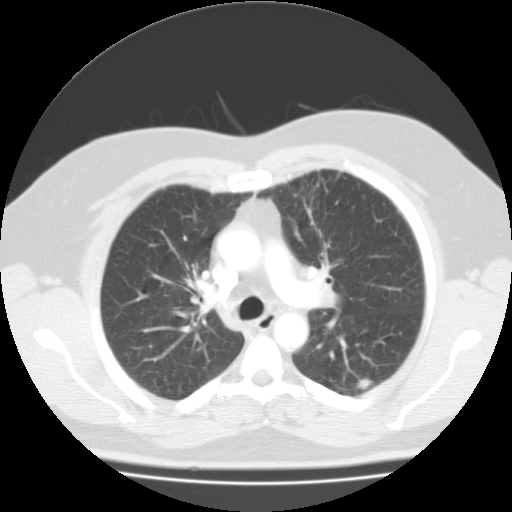
Axial chest CT slice 67 of 104 (counted from the lowest slice); tube voltage 135 kVp, convolution kernel FC01; slices 3.00 mm thick, image width 379 mm.
Pulmonary nodule, outlined by three of the four readers. Box on this slice left=356, top=377, right=373, bottom=391, the union of the readers' outlines on this slice; longest diameter on this slice 13.3 mm on average over the three outlines (12.3–14.3 mm). Ratings, by the readers' most common answer with dissent counted, for the whole nodule: texture split among the readers: 3/5 (part-solid) (one), 4/5 (one), 5/5 (solid) (one); margin split among the readers: 1/5 (indistinct) (one), 2/5 (one), 3/5 (one); most readers (two of three) put sphericity at 3/5 (ovoid), others 5/5 (round) (one); calcification absent, all three readers agreeing; internal structure soft tissue from all three readers; most readers (two of three) put subtlety at 4/5, others 5/5 (one); most readers (two of three) put malignancy likelihood at 5/5, others 4/5 (one). Scale key (1–5): texture non-solid→solid, margin indistinct→circumscribed, sphericity linear→round, subtlety extremely subtle→obvious, malignancy likelihood highly unlikely→highly suspicious of cancer. Box edges are in pixels from the top-left corner of the image.